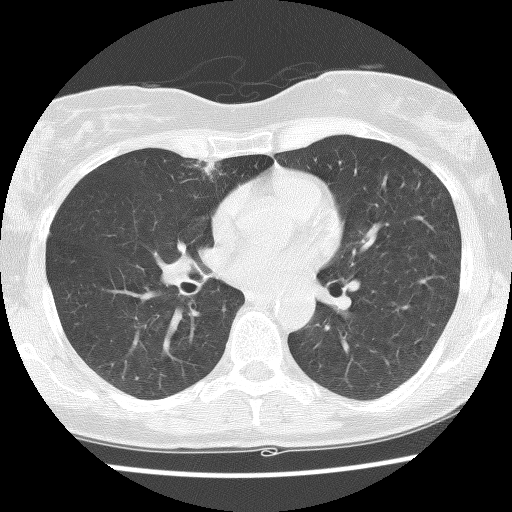
Slice 69/127 of a chest CT, counting up from the lowest; image width 300 mm, slice thickness 2.50 mm. Pulmonary nodule outlined by one of the four readers; box left=194, top=162, right=222, bottom=182 (that reader's outline on this slice); longest diameter on this slice 17.1 mm. That reader's ratings, for the whole nodule: texture 3/5 (part-solid); margin 2/5; sphericity 2/5; calcification absent; internal structure soft tissue; subtlety 4/5; malignancy likelihood 2/5. Scale key (1–5): texture non-solid→solid, margin indistinct→circumscribed, sphericity linear→round, subtlety extremely subtle→obvious, malignancy likelihood highly unlikely→highly suspicious of cancer. Box edges are in pixels from the top-left corner of the image.
Acquired at 140 kVp and reconstructed with the BONE kernel.